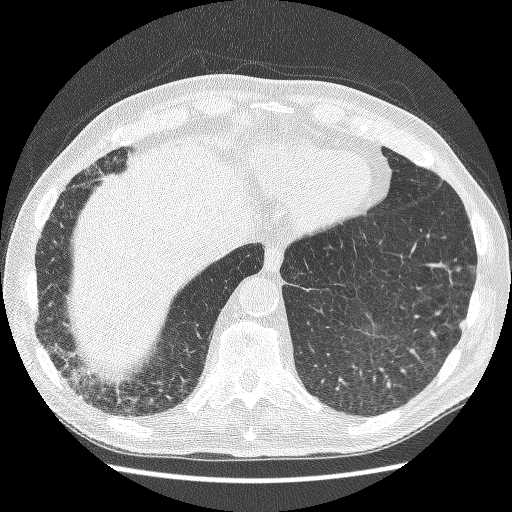
This is axial slice 55 of 241 (slice 1 is the lowest) of a chest CT; the image is 360 mm wide and the slice is 1.25 mm thick. Two pulmonary nodules on this slice, listed from the image's left to its right. (1) Pulmonary nodule, outlined by all four readers, two of them on this slice. Box on this slice left=455, top=265, right=463, bottom=272, the union of the readers' outlines on this slice; longest diameter on this slice 5.5–5.8 mm across the two outlines. Ratings across the readers, for the whole nodule: texture 5/5 (solid), all four readers agreeing; margin from 4/5 to 5/5 (circumscribed) across the four readers; sphericity from 3/5 (ovoid) to 4/5 across the four readers; calcification: absent (three), solid calcification (one); internal structure soft tissue from all four readers; subtlety 3–5/5 (the readers disagree); malignancy likelihood rated between 1 and 3 out of 5 by the four readers. (2) Pulmonary nodule outlined by all four readers; box left=458, top=318, right=465, bottom=331 (the union of the readers' outlines on this slice); median longest diameter on this slice 8.1 mm (readers' outlines 6.0–9.6 mm). Ratings, median across the readers with their spread, for the whole nodule: texture 5/5 (solid), all four readers agreeing; margin 4/5 at the median of four readers, spread 4/5 to 5/5 (circumscribed); median sphericity 3.5/5 (readers ranged 2/5 to 4/5); calcification absent from all four readers; internal structure soft tissue from all four readers; median subtlety 4/5 (readers ranged 3–4); malignancy likelihood 2/5 at the median of four readers, spread 1–3. Scale key (1–5): texture non-solid→solid, margin indistinct→circumscribed, sphericity linear→round, subtlety extremely subtle→obvious, malignancy likelihood highly unlikely→highly suspicious of cancer. Box edges are in pixels from the top-left corner of the image.
Tube voltage 120 kVp; convolution kernel BONE.